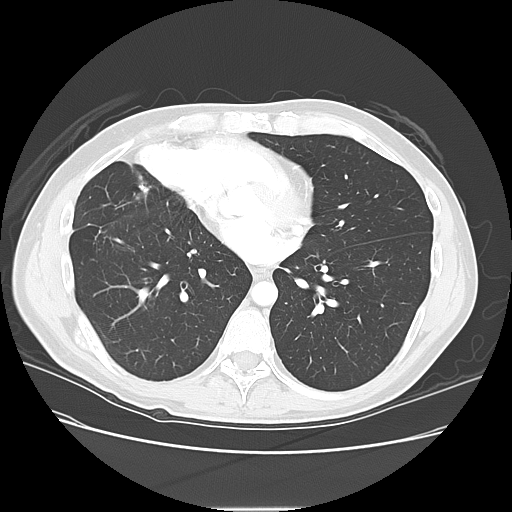
Axial chest CT slice 48 of 117 (counted from the lowest slice); tube voltage 120 kVp, convolution kernel LUNG; slices 2.50 mm thick, image width 370 mm.
No nodule of 3 mm or larger was outlined by any of the four readers on this slice.